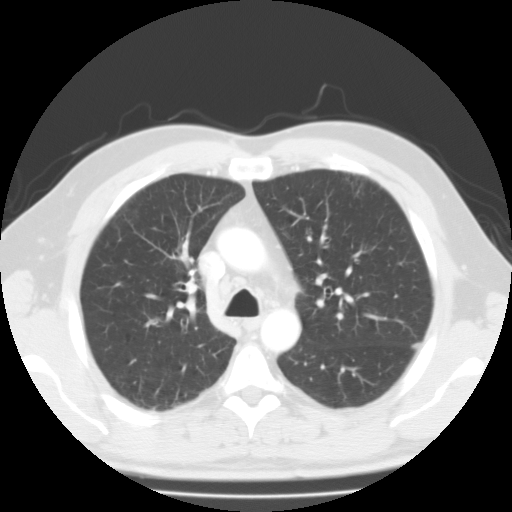
One axial slice (80 of 116, counting up from the lowest) of a chest CT acquired at 135 kVp with the FC01 kernel; the image is 366 mm wide and the slice is 3.00 mm thick.
No nodule 3 mm or larger was outlined here by any reader.